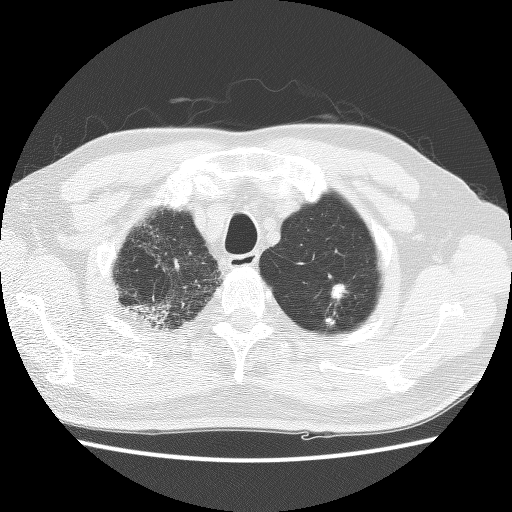
Axial slice 111 of 129 of a chest CT (slice 1 is the lowest), reconstructed with the BONE kernel at 140 kVp; 2.50 mm slice thickness and 330 mm image width.
Two pulmonary nodules are outlined on this slice; from the image's left to its right: (1) Pulmonary nodule, outlined by two of the four readers. Box on this slice left=325, top=318, right=335, bottom=327, the union of the readers' outlines on this slice; the two outlines give a longest diameter on this slice between 5.8 and 6.4 mm. The readers' ratings, as ranges where they differ, for the whole nodule: texture 5/5 (solid) from both readers; margin from 2/5 to 4/5 across the two readers; sphericity 4/5 from both readers; calcification split among the readers: central calcification (one), non-central calcification (one); internal structure soft tissue, both readers agreeing; subtlety from 3/5 to 4/5 across the two readers; malignancy likelihood 1/5 from both readers. (2) Pulmonary nodule outlined by all four readers; box left=330, top=283, right=345, bottom=300 (the union of the readers' outlines on this slice); the four outlines give a longest diameter on this slice between 9.6 and 12.0 mm. The readers' ratings, as ranges where they differ, for the whole nodule: texture from 4/5 to 5/5 (solid) across the four readers; margin from 2/5 to 5/5 (circumscribed) across the four readers; sphericity from 2/5 to 4/5 across the four readers; calcification split among the readers: absent (two), central calcification (two); internal structure soft tissue, all four readers agreeing; subtlety 4–5/5 (the readers disagree); malignancy likelihood 1–5/5 (the readers disagree). Scale key (1–5): texture non-solid→solid, margin indistinct→circumscribed, sphericity linear→round, subtlety extremely subtle→obvious, malignancy likelihood highly unlikely→highly suspicious of cancer. Box edges are in pixels from the top-left corner of the image.